Axial chest CT slice 142 of 290 (counted from the lowest slice); tube voltage 120 kVp, convolution kernel B; slices 2.00 mm thick, image width 327 mm.
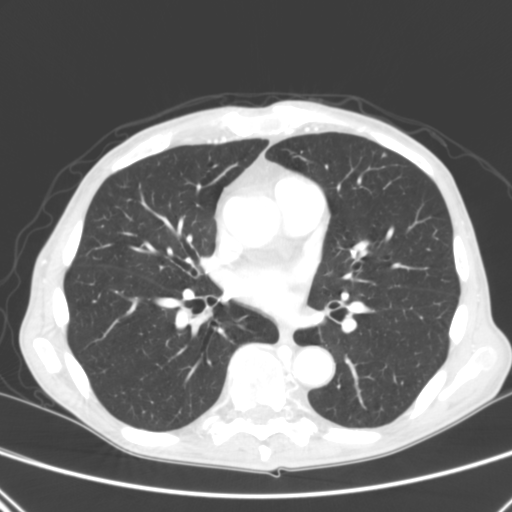
Pulmonary nodule at left=380, top=153, right=387, bottom=158 (box = the union of the readers' outlines on this slice), outlined by two of the four readers; median longest diameter on this slice 4.0 mm (readers' outlines 3.7–4.3 mm). Median ratings and the readers' spread, for the whole nodule: texture 5/5 (solid) from both readers; margin 4.5/5 at the median of two readers, spread 4/5 to 5/5 (circumscribed); sphericity 4/5 from both readers; calcification absent, both readers agreeing; internal structure soft tissue, both readers agreeing; median subtlety 4.5/5 (readers ranged 4–5); median malignancy likelihood 2.5/5 (readers ranged 2–3). Scale key (1–5): texture non-solid→solid, margin indistinct→circumscribed, sphericity linear→round, subtlety extremely subtle→obvious, malignancy likelihood highly unlikely→highly suspicious of cancer. Box edges are in pixels from the top-left corner of the image.